Axial chest CT slice 214 of 261 (counted from the lowest slice); tube voltage 120 kVp, convolution kernel STANDARD; slices 1.25 mm thick, image width 350 mm.
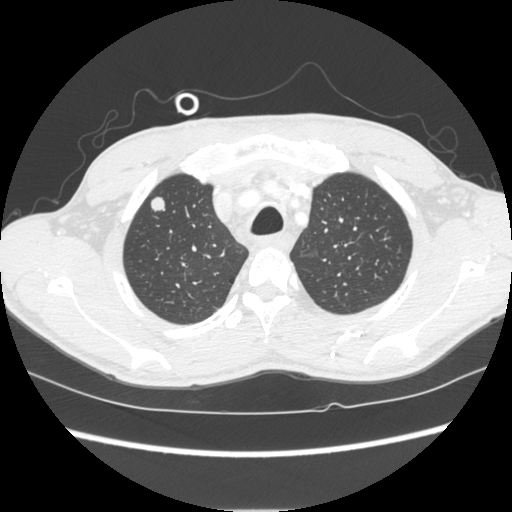
Pulmonary nodule at left=150, top=196, right=166, bottom=212 (box = the union of the readers' outlines on this slice), outlined by all four readers; longest diameter on this slice 11.9 mm on average over the four outlines (11.8–12.2 mm). Ratings, by the readers' most common answer with dissent counted, for the whole nodule: texture 5/5 (solid), all four readers agreeing; margin 5/5 (circumscribed), all four readers agreeing; sphericity split among the readers: 4/5 (two), 5/5 (round) (two); calcification absent from all four readers; internal structure soft tissue from all four readers; subtlety 5/5 by two of four readers; the rest gave 3/5 (one), 4/5 (one); malignancy likelihood 4/5 by two of four readers; the rest gave 2/5 (one), 5/5 (one). Scale key (1–5): texture non-solid→solid, margin indistinct→circumscribed, sphericity linear→round, subtlety extremely subtle→obvious, malignancy likelihood highly unlikely→highly suspicious of cancer. Box edges are in pixels from the top-left corner of the image.